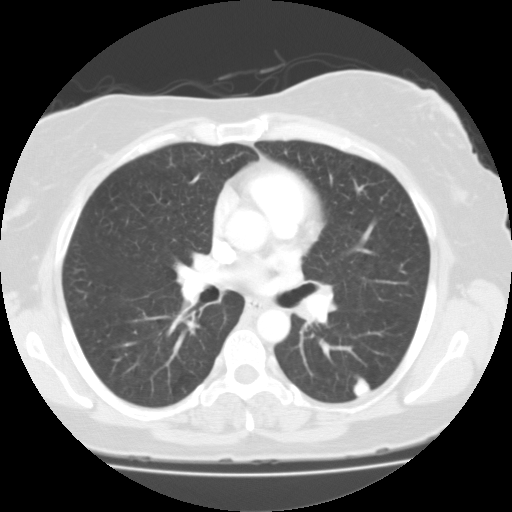
One axial slice (70 of 113, counting up from the lowest) of a chest CT acquired at 135 kVp with the FC01 kernel; the image is 357 mm wide and the slice is 3.00 mm thick.
Pulmonary nodule outlined by all four readers; box left=353, top=374, right=371, bottom=397 (the union of the readers' outlines on this slice); longest diameter on this slice 15.0 mm on average over the four outlines (13.2–16.8 mm). Ratings, by the readers' most common answer with dissent counted, for the whole nodule: most readers (three of four) put texture at 5/5 (solid), others 4/5 (one); margin 4/5 by three of four readers; the rest gave 3/5 (one); most readers (three of four) put sphericity at 4/5, others 3/5 (ovoid) (one); calcification absent by three of four readers, central calcification (one); internal structure soft tissue from all four readers; subtlety 5/5 by three of four readers; the rest gave 3/5 (one); most readers (three of four) put malignancy likelihood at 3/5, others 1/5 (one). Scale key (1–5): texture non-solid→solid, margin indistinct→circumscribed, sphericity linear→round, subtlety extremely subtle→obvious, malignancy likelihood highly unlikely→highly suspicious of cancer. Box edges are in pixels from the top-left corner of the image.